Axial slice 78 of 115 of a chest CT (slice 1 is the lowest), reconstructed with the B31s kernel at 130 kVp; 3.00 mm slice thickness and 298 mm image width.
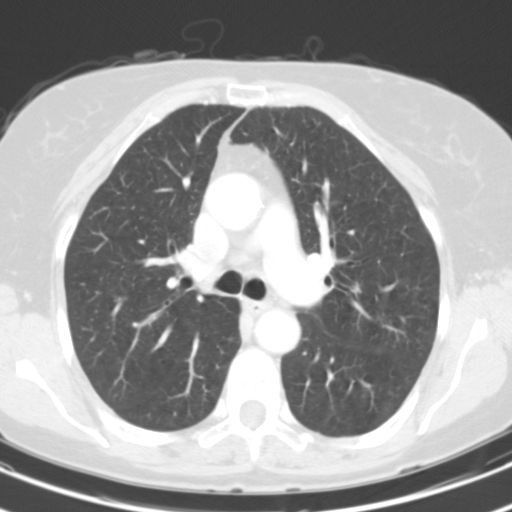
Pulmonary nodule, outlined by two of the four readers. Box on this slice left=349, top=281, right=363, bottom=295, the union of the readers' outlines on this slice; longest diameter on this slice 7.7–8.7 mm across the two outlines. The readers' ratings, as ranges where they differ, for the whole nodule: texture 3/5 (part-solid) from both readers; margin 1/5 (indistinct), both readers agreeing; sphericity from 3/5 (ovoid) to 4/5 across the two readers; calcification absent, both readers agreeing; internal structure soft tissue, both readers agreeing; subtlety from 4/5 to 5/5 across the two readers; malignancy likelihood 3/5, both readers agreeing. Scale key (1–5): texture non-solid→solid, margin indistinct→circumscribed, sphericity linear→round, subtlety extremely subtle→obvious, malignancy likelihood highly unlikely→highly suspicious of cancer. Box edges are in pixels from the top-left corner of the image.